Axial chest CT slice 280 of 588 (counted from the lowest slice); tube voltage 120 kVp, convolution kernel B50f; slices 0.60 mm thick, image width 263 mm.
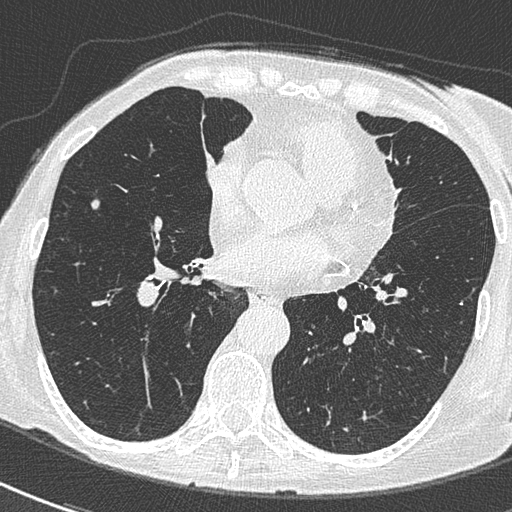
Pulmonary nodule, outlined by all four readers. Box on this slice left=91, top=199, right=100, bottom=210, the union of the readers' outlines on this slice; longest diameter on this slice 5.6 mm on average over the four outlines (5.3–6.0 mm). Ratings, by the readers' most common answer with dissent counted, for the whole nodule: texture 5/5 (solid) from all four readers; margin 5/5 (circumscribed) by three of four readers; the rest gave 4/5 (one); sphericity 3/5 (ovoid) by two of four readers; the rest gave 4/5 (one), 5/5 (round) (one); calcification absent, all four readers agreeing; internal structure soft tissue, all four readers agreeing; subtlety 5/5 by three of four readers; the rest gave 4/5 (one); malignancy likelihood 3/5 by three of four readers; the rest gave 2/5 (one). Scale key (1–5): texture non-solid→solid, margin indistinct→circumscribed, sphericity linear→round, subtlety extremely subtle→obvious, malignancy likelihood highly unlikely→highly suspicious of cancer. Box edges are in pixels from the top-left corner of the image.